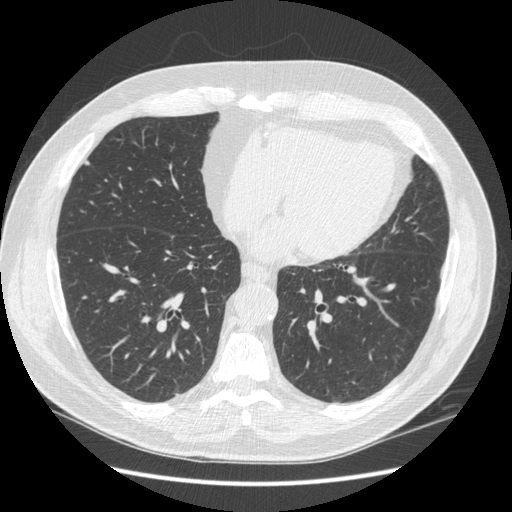
One axial slice (178 of 462, counting up from the lowest) of a chest CT acquired at 120 kVp with the STANDARD kernel; the image is 380 mm wide and the slice is 1.25 mm thick.
Pulmonary nodule at left=84, top=160, right=90, bottom=166 (box = the union of the readers' outlines on this slice), outlined by all four readers; the four outlines give a longest diameter on this slice between 4.3 and 5.4 mm. The readers' ratings, as ranges where they differ, for the whole nodule: texture 5/5 (solid) from all four readers; margin from 4/5 to 5/5 (circumscribed) across the four readers; sphericity from 2/5 to 5/5 (round) across the four readers; calcification absent, all four readers agreeing; internal structure soft tissue, all four readers agreeing; subtlety from 3/5 to 4/5 across the four readers; malignancy likelihood rated between 1 and 3 out of 5 by the four readers. Scale key (1–5): texture non-solid→solid, margin indistinct→circumscribed, sphericity linear→round, subtlety extremely subtle→obvious, malignancy likelihood highly unlikely→highly suspicious of cancer. Box edges are in pixels from the top-left corner of the image.